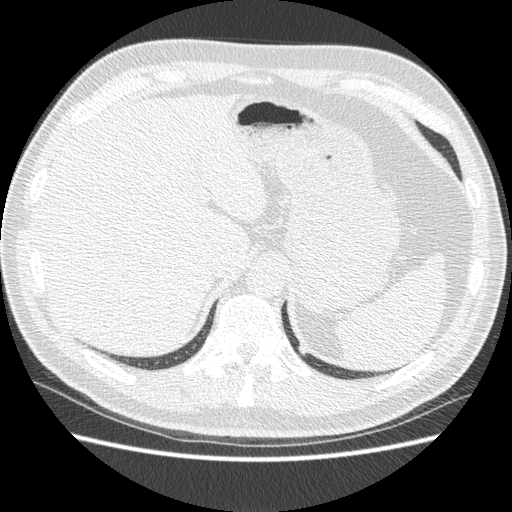
One axial slice (89 of 477, counting up from the lowest) of a chest CT acquired at 120 kVp with the STANDARD kernel; the image is 360 mm wide and the slice is 1.25 mm thick.
Pulmonary nodule at left=297, top=345, right=307, bottom=356 (box = the union of the readers' outlines on this slice), outlined by all four readers; longest diameter on this slice 7.9 mm on average over the four outlines (7.5–8.8 mm). Ratings, by the readers' most common answer with dissent counted, for the whole nodule: texture 5/5 (solid) from all four readers; margin 4/5 by three of four readers; the rest gave 5/5 (circumscribed) (one); sphericity 3/5 (ovoid) by two of four readers; the rest gave 4/5 (one), 5/5 (round) (one); calcification split among the readers: solid calcification (one), non-central calcification (one), central calcification (one), absent (one); internal structure soft tissue from all four readers; subtlety split among the readers: 3/5 (two), 5/5 (two); malignancy likelihood split among the readers: 1/5 (two), 2/5 (two). Scale key (1–5): texture non-solid→solid, margin indistinct→circumscribed, sphericity linear→round, subtlety extremely subtle→obvious, malignancy likelihood highly unlikely→highly suspicious of cancer. Box edges are in pixels from the top-left corner of the image.